Chest CT, axial plane, 120 kVp, kernel D. Slice 150/276 from the bottom of the scan; thickness 1.00 mm; image width 327 mm.
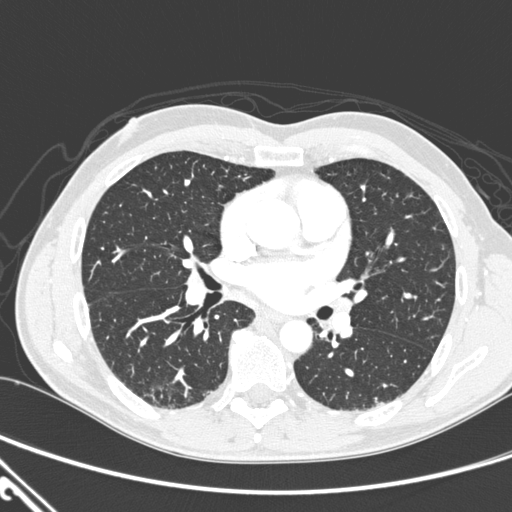
No nodule of 3 mm or larger was outlined by any of the four readers on this slice.